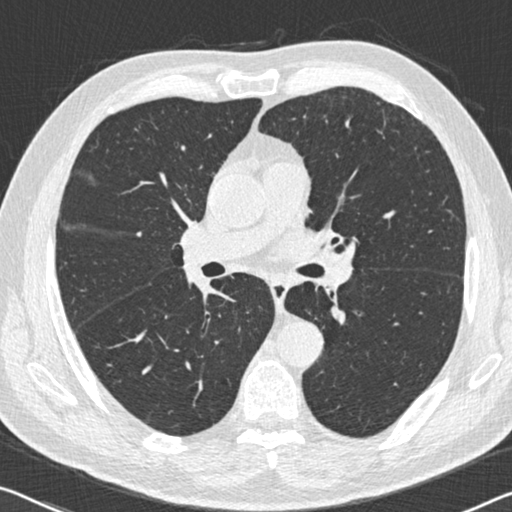
Chest CT, axial plane, 120 kVp, kernel B30f. Slice 331/536 from the bottom of the scan; thickness 0.75 mm; image width 336 mm.
Pulmonary nodule outlined by two of the four readers; box left=136, top=231, right=142, bottom=237 (the union of the readers' outlines on this slice); longest diameter on this slice 4.7 mm on average over the two outlines (4.7 mm). Ratings, by the readers' most common answer with dissent counted, for the whole nodule: texture 5/5 (solid) from both readers; margin 5/5 (circumscribed), both readers agreeing; sphericity split among the readers: 4/5 (one), 5/5 (round) (one); calcification solid calcification from both readers; internal structure soft tissue from both readers; subtlety 5/5 from both readers; malignancy likelihood 1/5 from both readers. Scale key (1–5): texture non-solid→solid, margin indistinct→circumscribed, sphericity linear→round, subtlety extremely subtle→obvious, malignancy likelihood highly unlikely→highly suspicious of cancer. Box edges are in pixels from the top-left corner of the image.